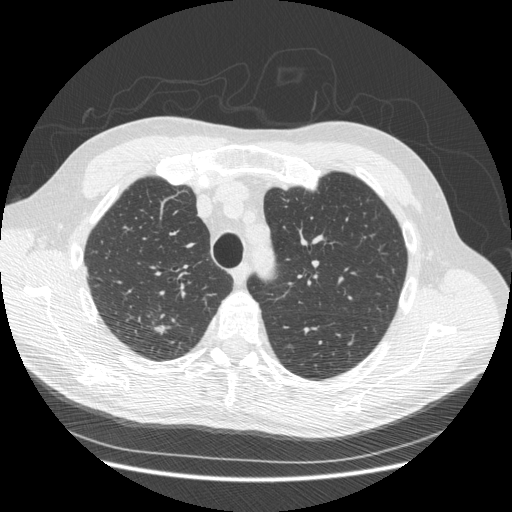
Axial slice 373 of 493 of a chest CT (slice 1 is the lowest), reconstructed with the STANDARD kernel at 120 kVp; 1.25 mm slice thickness and 380 mm image width.
Pulmonary nodule, outlined by three of the four readers. Box on this slice left=153, top=325, right=171, bottom=334, the union of the readers' outlines on this slice; longest diameter on this slice 12.0 mm on average over the three outlines (11.4–13.4 mm). The readers' prevailing ratings and who disagreed, for the whole nodule: texture 4/5 by two of three readers; the rest gave 5/5 (solid) (one); margin 3/5, all three readers agreeing; most readers (two of three) put sphericity at 2/5, others 4/5 (one); calcification absent, all three readers agreeing; internal structure soft tissue, all three readers agreeing; subtlety split among the readers: 2/5 (one), 3/5 (one), 5/5 (one); malignancy likelihood 4/5 by two of three readers; the rest gave 2/5 (one). Scale key (1–5): texture non-solid→solid, margin indistinct→circumscribed, sphericity linear→round, subtlety extremely subtle→obvious, malignancy likelihood highly unlikely→highly suspicious of cancer. Box edges are in pixels from the top-left corner of the image.